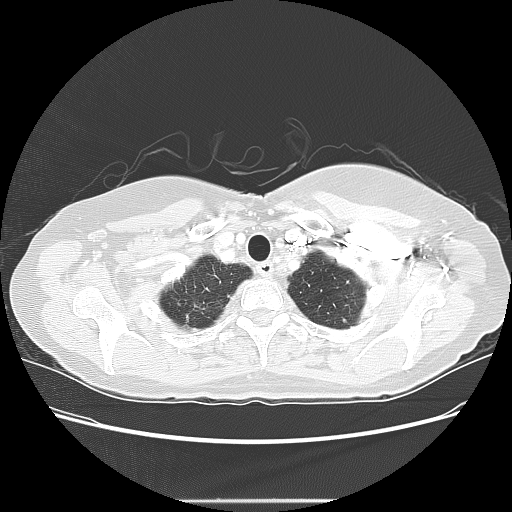
Axial chest CT slice 121 of 130 (counted from the lowest slice); 2.50 mm thick, image width 360 mm. Pulmonary nodule at left=343, top=318, right=347, bottom=323 (box = that reader's outline on this slice), outlined by one of the four readers; longest diameter on this slice 4.5 mm. That reader's ratings, for the whole nodule: texture 5/5 (solid); margin 5/5 (circumscribed); sphericity 5/5 (round); calcification solid calcification; internal structure soft tissue; subtlety 4/5; malignancy likelihood 1/5. Scale key (1–5): texture non-solid→solid, margin indistinct→circumscribed, sphericity linear→round, subtlety extremely subtle→obvious, malignancy likelihood highly unlikely→highly suspicious of cancer. Box edges are in pixels from the top-left corner of the image.
Scan settings: 120 kVp, LUNG reconstruction kernel.